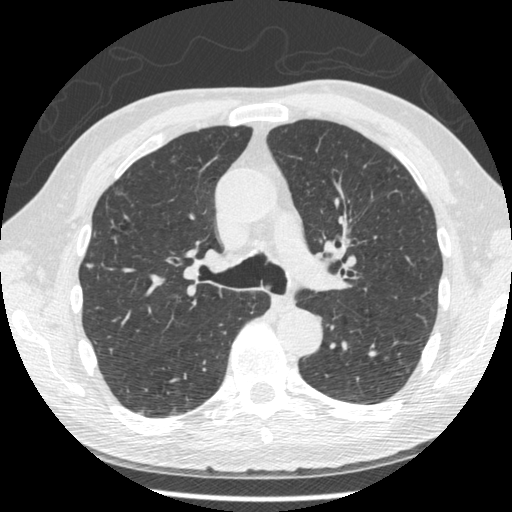
One axial slice (307 of 481, counting up from the lowest) of a chest CT acquired at 120 kVp with the STANDARD kernel; the image is 340 mm wide and the slice is 1.25 mm thick.
Pulmonary nodule, outlined by one of the four readers. Box on this slice left=85, top=263, right=95, bottom=270, that reader's outline on this slice; longest diameter on this slice 7.2 mm. That reader's ratings, for the whole nodule: texture 4/5; margin 5/5 (circumscribed); sphericity 4/5; calcification absent; internal structure soft tissue; subtlety 4/5; malignancy likelihood 4/5. Scale key (1–5): texture non-solid→solid, margin indistinct→circumscribed, sphericity linear→round, subtlety extremely subtle→obvious, malignancy likelihood highly unlikely→highly suspicious of cancer. Box edges are in pixels from the top-left corner of the image.